One axial slice (492 of 558, counting up from the lowest) of a chest CT acquired at 120 kVp with the B30f kernel; the image is 332 mm wide and the slice is 0.75 mm thick.
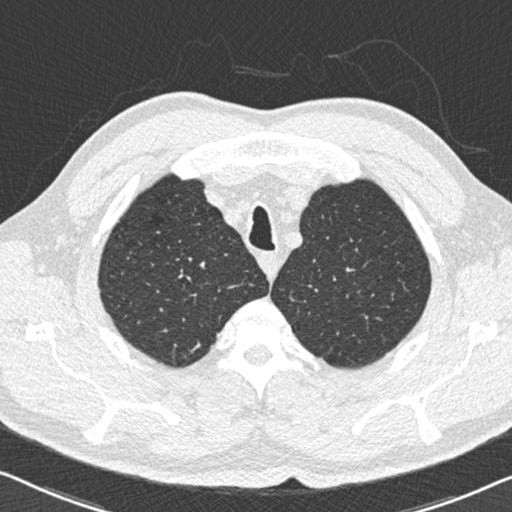
Pulmonary nodule, outlined by all four readers, three of them on this slice. Box on this slice left=191, top=342, right=201, bottom=353, the union of the readers' outlines on this slice; the three outlines give a longest diameter on this slice between 2.8 and 8.8 mm. Ratings across the readers, for the whole nodule: texture from 4/5 to 5/5 (solid) across the four readers; margin from 4/5 to 5/5 (circumscribed) across the four readers; sphericity from 2/5 to 5/5 (round) across the four readers; calcification absent, all four readers agreeing; internal structure soft tissue, all four readers agreeing; subtlety rated between 3 and 5 out of 5 by the four readers; malignancy likelihood from 2/5 to 3/5 across the four readers. Scale key (1–5): texture non-solid→solid, margin indistinct→circumscribed, sphericity linear→round, subtlety extremely subtle→obvious, malignancy likelihood highly unlikely→highly suspicious of cancer. Box edges are in pixels from the top-left corner of the image.